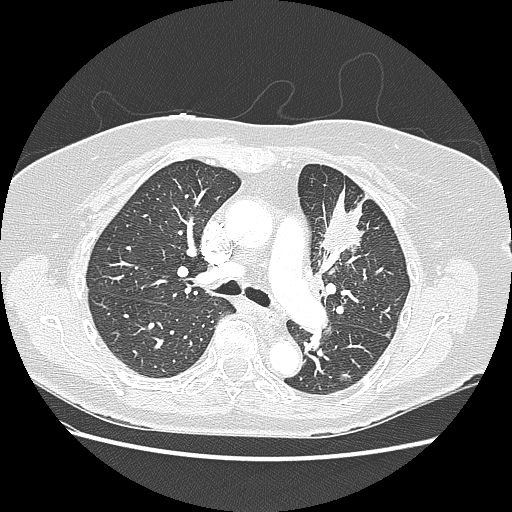
One axial slice (121 of 197, counting up from the lowest) of a chest CT acquired at 120 kVp with the LUNG kernel; the image is 360 mm wide and the slice is 1.25 mm thick.
Two pulmonary nodules are outlined on this slice; from the image's left to its right: (1) Pulmonary nodule at left=338, top=371, right=351, bottom=382 (box = the one reader's outline on this slice), outlined by three of the four readers, one of them on this slice; longest diameter on this slice 11.0 mm. Ratings, by the readers' most common answer with dissent counted, for the whole nodule: most readers (two of three) put texture at 1/5 (non-solid), others 2/5 (one); margin 4/5 by two of three readers; the rest gave 1/5 (indistinct) (one); sphericity 3/5 (ovoid) by two of three readers; the rest gave 4/5 (one); calcification absent, all three readers agreeing; internal structure soft tissue, all three readers agreeing; subtlety 4/5 by two of three readers; the rest gave 3/5 (one); malignancy likelihood 4/5 by two of three readers; the rest gave 2/5 (one). (2) Pulmonary nodule outlined by one of the four readers; box left=386, top=332, right=391, bottom=337 (that reader's outline on this slice); longest diameter on this slice 3.8 mm. Ratings by that reader, for the whole nodule: texture 2/5; margin 1/5 (indistinct); sphericity 3/5 (ovoid); calcification absent; internal structure soft tissue; subtlety 1/5; malignancy likelihood 3/5. Scale key (1–5): texture non-solid→solid, margin indistinct→circumscribed, sphericity linear→round, subtlety extremely subtle→obvious, malignancy likelihood highly unlikely→highly suspicious of cancer. Box edges are in pixels from the top-left corner of the image.